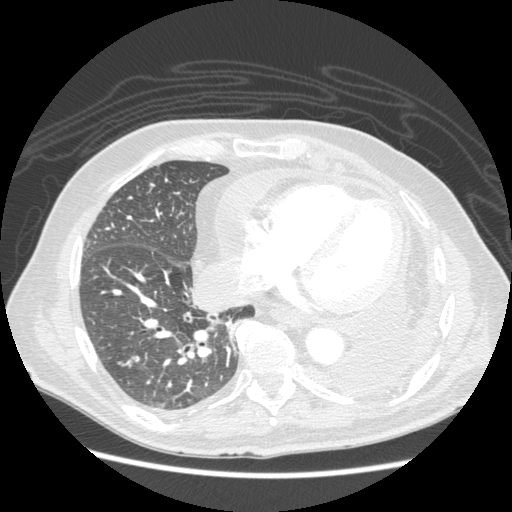
This is axial slice 82 of 214 (slice 1 is the lowest) of a chest CT; the image is 360 mm wide and the slice is 1.25 mm thick. Pulmonary nodule at left=133, top=357, right=139, bottom=361 (box = the one reader's outline on this slice), outlined by two of the four readers, one of them on this slice; longest diameter on this slice 4.7 mm. Ratings across the readers, for the whole nodule: texture from 4/5 to 5/5 (solid) across the two readers; margin 4/5, both readers agreeing; sphericity from 4/5 to 5/5 (round) across the two readers; calcification absent from both readers; internal structure soft tissue from both readers; subtlety 5/5, both readers agreeing; malignancy likelihood from 3/5 to 4/5 across the two readers. Scale key (1–5): texture non-solid→solid, margin indistinct→circumscribed, sphericity linear→round, subtlety extremely subtle→obvious, malignancy likelihood highly unlikely→highly suspicious of cancer. Box edges are in pixels from the top-left corner of the image.
Tube voltage 120 kVp; convolution kernel STANDARD.